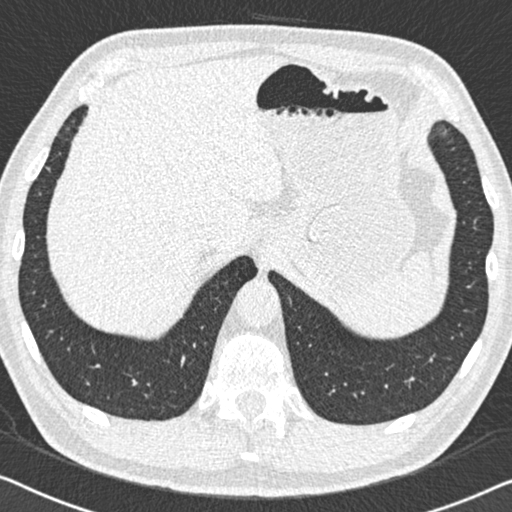
Axial chest CT slice 140 of 558 (counted from the lowest slice); tube voltage 120 kVp, convolution kernel B30f; slices 0.75 mm thick, image width 332 mm.
Pulmonary nodule, outlined by two of the four readers. Box on this slice left=45, top=167, right=51, bottom=171, the union of the readers' outlines on this slice; the two outlines give a longest diameter on this slice between 3.7 and 4.3 mm. Ratings across the readers, for the whole nodule: texture from 4/5 to 5/5 (solid) across the two readers; margin 4/5, both readers agreeing; sphericity from 2/5 to 3/5 (ovoid) across the two readers; calcification absent from both readers; internal structure soft tissue from both readers; subtlety rated between 2 and 5 out of 5 by the two readers; malignancy likelihood from 2/5 to 3/5 across the two readers. Scale key (1–5): texture non-solid→solid, margin indistinct→circumscribed, sphericity linear→round, subtlety extremely subtle→obvious, malignancy likelihood highly unlikely→highly suspicious of cancer. Box edges are in pixels from the top-left corner of the image.